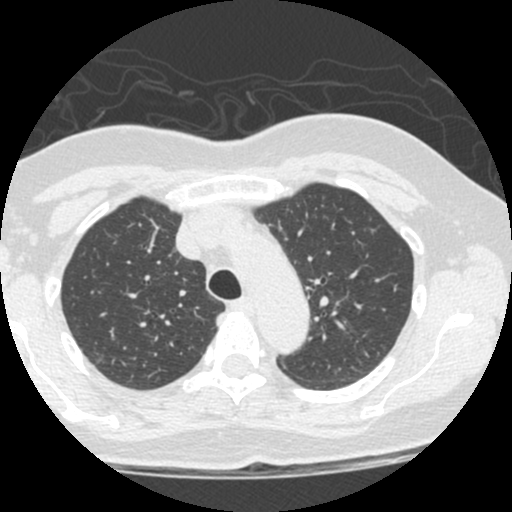
Slice 392/490 of a chest CT, counting up from the lowest; image width 280 mm, slice thickness 1.25 mm. Pulmonary nodule, outlined by three of the four readers, two of them on this slice. Box on this slice left=94, top=351, right=106, bottom=366, the union of the readers' outlines on this slice; median longest diameter on this slice 8.2 mm (readers' outlines 7.6–8.9 mm). Median ratings and the readers' spread, for the whole nodule: median texture 1/5 (non-solid) (readers ranged 1/5 (non-solid) to 5/5 (solid)); median margin 2/5 (readers ranged 2/5 to 4/5); median sphericity 4/5 (readers ranged 3/5 (ovoid) to 5/5 (round)); calcification absent, all three readers agreeing; internal structure soft tissue, all three readers agreeing; median subtlety 5/5 (readers ranged 1–5); malignancy likelihood 3/5 at the median of three readers, spread 2–5. Scale key (1–5): texture non-solid→solid, margin indistinct→circumscribed, sphericity linear→round, subtlety extremely subtle→obvious, malignancy likelihood highly unlikely→highly suspicious of cancer. Box edges are in pixels from the top-left corner of the image.
Tube voltage 120 kVp; convolution kernel STANDARD.